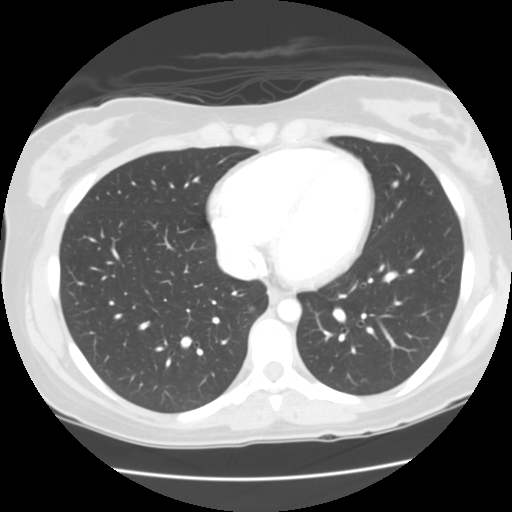
Chest CT, axial plane, 120 kVp, kernel STANDARD. Slice 66/133 from the bottom of the scan; thickness 2.50 mm; image width 320 mm.
Pulmonary nodule outlined by all four readers, two of them on this slice; box left=248, top=306, right=255, bottom=312 (the union of the readers' outlines on this slice); median longest diameter on this slice 5.1 mm (readers' outlines 4.9–5.4 mm). Ratings, median across the readers with their spread, for the whole nodule: texture 5/5 (solid), all four readers agreeing; median margin 5/5 (circumscribed) (readers ranged 4/5 to 5/5 (circumscribed)); sphericity 4/5 at the median of four readers, spread 3/5 (ovoid) to 5/5 (round); calcification absent from all four readers; internal structure soft tissue, all four readers agreeing; subtlety 3/5 at the median of four readers, spread 3–5; median malignancy likelihood 2.5/5 (readers ranged 2–4). Scale key (1–5): texture non-solid→solid, margin indistinct→circumscribed, sphericity linear→round, subtlety extremely subtle→obvious, malignancy likelihood highly unlikely→highly suspicious of cancer. Box edges are in pixels from the top-left corner of the image.